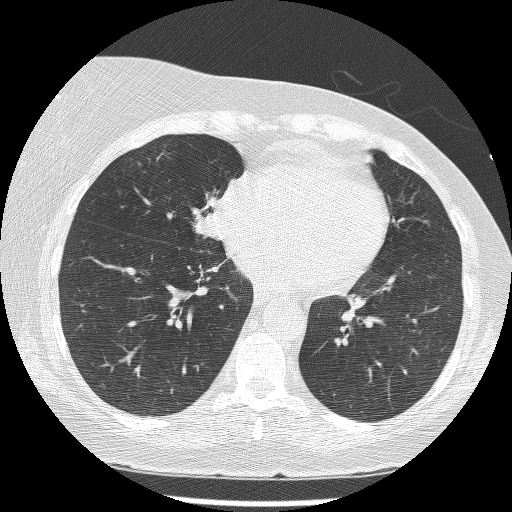
Axial chest CT slice 71 of 209 (counted from the lowest slice); tube voltage 120 kVp, convolution kernel BONE; slices 1.25 mm thick, image width 316 mm.
Pulmonary nodule at left=192, top=213, right=222, bottom=242 (box = the union of the readers' outlines on this slice), outlined by three of the four readers; the three outlines give a longest diameter on this slice between 19.6 and 20.4 mm. Ratings across the readers, for the whole nodule: texture 5/5 (solid) from all three readers; margin from 4/5 to 5/5 (circumscribed) across the three readers; sphericity from 3/5 (ovoid) to 4/5 across the three readers; calcification absent from all three readers; internal structure soft tissue from all three readers; subtlety 5/5 from all three readers; malignancy likelihood 5/5 from all three readers. Scale key (1–5): texture non-solid→solid, margin indistinct→circumscribed, sphericity linear→round, subtlety extremely subtle→obvious, malignancy likelihood highly unlikely→highly suspicious of cancer. Box edges are in pixels from the top-left corner of the image.